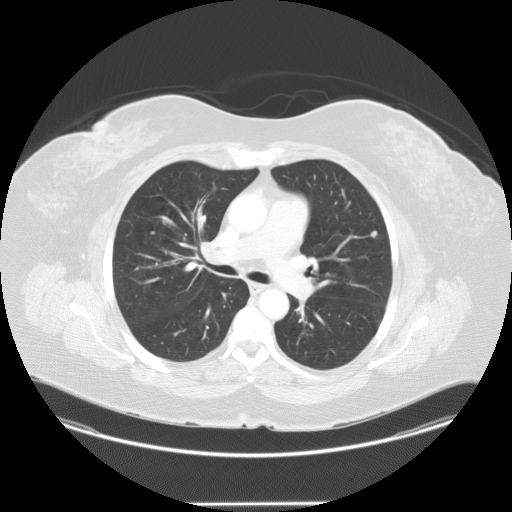
One axial slice (50 of 95, counting up from the lowest) of a chest CT acquired at 120 kVp with the STANDARD kernel; the image is 440 mm wide and the slice is 2.50 mm thick.
Pulmonary nodule, outlined by all four readers. Box on this slice left=370, top=230, right=377, bottom=238, the union of the readers' outlines on this slice; longest diameter on this slice 6.5–7.4 mm across the four outlines. The readers' ratings, as ranges where they differ, for the whole nodule: texture 5/5 (solid), all four readers agreeing; margin from 4/5 to 5/5 (circumscribed) across the four readers; sphericity from 3/5 (ovoid) to 5/5 (round) across the four readers; calcification absent, all four readers agreeing; internal structure soft tissue from all four readers; subtlety 3–4/5 (the readers disagree); malignancy likelihood rated between 2 and 3 out of 5 by the four readers. Scale key (1–5): texture non-solid→solid, margin indistinct→circumscribed, sphericity linear→round, subtlety extremely subtle→obvious, malignancy likelihood highly unlikely→highly suspicious of cancer. Box edges are in pixels from the top-left corner of the image.